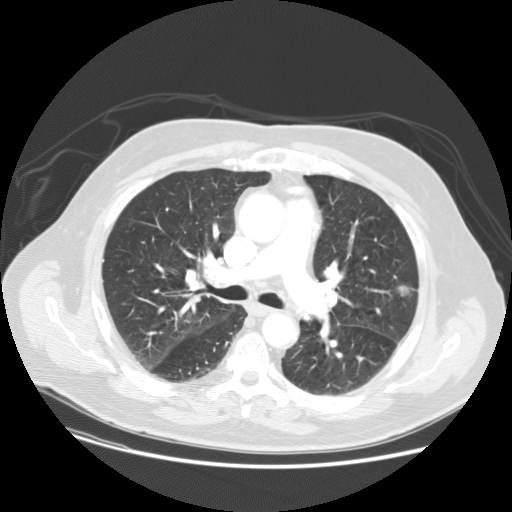
Chest CT, axial plane, 120 kVp, kernel STANDARD. Slice 89/133 from the bottom of the scan; thickness 2.50 mm; image width 400 mm.
Pulmonary nodule outlined by all four readers; box left=395, top=284, right=411, bottom=298 (the union of the readers' outlines on this slice); the four outlines give a longest diameter on this slice between 6.7 and 13.6 mm. Ratings across the readers, for the whole nodule: texture 5/5 (solid) from all four readers; margin from 4/5 to 5/5 (circumscribed) across the four readers; sphericity from 3/5 (ovoid) to 5/5 (round) across the four readers; calcification absent from all four readers; internal structure soft tissue, all four readers agreeing; subtlety rated between 3 and 5 out of 5 by the four readers; malignancy likelihood rated between 2 and 5 out of 5 by the four readers. Scale key (1–5): texture non-solid→solid, margin indistinct→circumscribed, sphericity linear→round, subtlety extremely subtle→obvious, malignancy likelihood highly unlikely→highly suspicious of cancer. Box edges are in pixels from the top-left corner of the image.